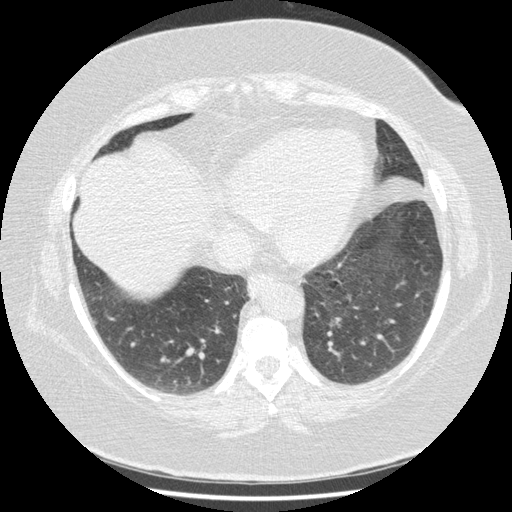
One axial slice (146 of 417, counting up from the lowest) of a chest CT acquired at 120 kVp with the STANDARD kernel; the image is 360 mm wide and the slice is 1.25 mm thick.
Pulmonary nodule outlined by one of the four readers; box left=94, top=321, right=97, bottom=325 (that reader's outline on this slice); longest diameter on this slice 3.5 mm. Ratings by that reader, for the whole nodule: texture 5/5 (solid); margin 5/5 (circumscribed); sphericity 4/5; calcification absent; internal structure soft tissue; subtlety 5/5; malignancy likelihood 3/5. Scale key (1–5): texture non-solid→solid, margin indistinct→circumscribed, sphericity linear→round, subtlety extremely subtle→obvious, malignancy likelihood highly unlikely→highly suspicious of cancer. Box edges are in pixels from the top-left corner of the image.